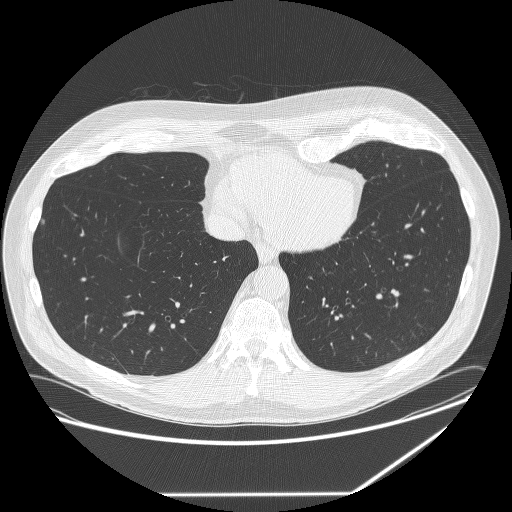
Axial chest CT slice 90 of 291 (counted from the lowest slice); tube voltage 120 kVp, convolution kernel BONE; slices 1.25 mm thick, image width 420 mm.
Pulmonary nodule at left=41, top=219, right=45, bottom=224 (box = the union of the readers' outlines on this slice), outlined by all four readers, three of them on this slice; longest diameter on this slice 3.7–4.4 mm across the three outlines. Ratings across the readers, for the whole nodule: texture 5/5 (solid) from all four readers; margin from 4/5 to 5/5 (circumscribed) across the four readers; sphericity from 3/5 (ovoid) to 4/5 across the four readers; calcification: absent (three), solid calcification (one); internal structure soft tissue from all four readers; subtlety from 2/5 to 4/5 across the four readers; malignancy likelihood from 1/5 to 3/5 across the four readers. Scale key (1–5): texture non-solid→solid, margin indistinct→circumscribed, sphericity linear→round, subtlety extremely subtle→obvious, malignancy likelihood highly unlikely→highly suspicious of cancer. Box edges are in pixels from the top-left corner of the image.